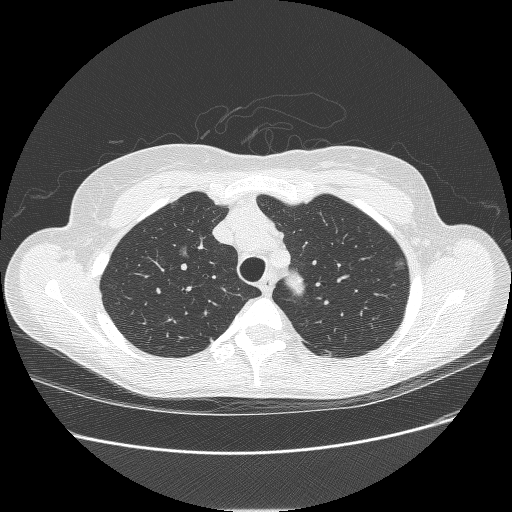
One axial slice (196 of 238, counting up from the lowest) of a chest CT acquired at 120 kVp with the BONE kernel; the image is 360 mm wide and the slice is 1.25 mm thick.
Three pulmonary nodules on this slice, listed from the image's left to its right. (1) Pulmonary nodule at left=172, top=201, right=178, bottom=209 (box = the one reader's outline on this slice), outlined by all four readers, one of them on this slice; longest diameter on this slice 6.3 mm. Median ratings and the readers' spread, for the whole nodule: texture 1/5 (non-solid) at the median of four readers, spread 1/5 (non-solid) to 3/5 (part-solid); median margin 1/5 (indistinct) (readers ranged 1/5 (indistinct) to 5/5 (circumscribed)); median sphericity 4/5 (readers ranged 3/5 (ovoid) to 5/5 (round)); calcification absent, all four readers agreeing; internal structure soft tissue, all four readers agreeing; subtlety 3.5/5 at the median of four readers, spread 2–4; malignancy likelihood 3.5/5 at the median of four readers, spread 2–4. (2) Pulmonary nodule outlined by all four readers, three of them on this slice; box left=179, top=245, right=190, bottom=258 (the union of the readers' outlines on this slice); median longest diameter on this slice 8.6 mm (readers' outlines 8.5–10.5 mm). Median ratings and the readers' spread, for the whole nodule: texture 1/5 (non-solid) at the median of four readers, spread 1/5 (non-solid) to 3/5 (part-solid); margin 1.5/5 at the median of four readers, spread 1/5 (indistinct) to 5/5 (circumscribed); sphericity 4.5/5 at the median of four readers, spread 3/5 (ovoid) to 5/5 (round); calcification absent from all four readers; internal structure soft tissue from all four readers; subtlety 3.5/5 at the median of four readers, spread 2–4; malignancy likelihood 3.5/5 at the median of four readers, spread 2–4. (3) Pulmonary nodule outlined by all four readers; box left=394, top=258, right=406, bottom=271 (the union of the readers' outlines on this slice); median longest diameter on this slice 9.7 mm (readers' outlines 7.6–11.1 mm). Median ratings and the readers' spread, for the whole nodule: median texture 1.5/5 (readers ranged 1/5 (non-solid) to 3/5 (part-solid)); median margin 1/5 (indistinct) (readers ranged 1/5 (indistinct) to 4/5); sphericity 4/5 from all four readers; calcification absent from all four readers; internal structure soft tissue from all four readers; subtlety 3/5 at the median of four readers, spread 2–4; malignancy likelihood 4/5 at the median of four readers, spread 3–4. Scale key (1–5): texture non-solid→solid, margin indistinct→circumscribed, sphericity linear→round, subtlety extremely subtle→obvious, malignancy likelihood highly unlikely→highly suspicious of cancer. Box edges are in pixels from the top-left corner of the image.